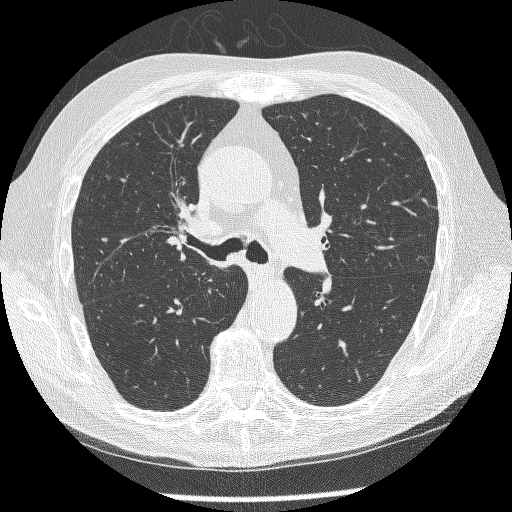
Axial slice 177 of 250 of a chest CT (slice 1 is the lowest), reconstructed with the BONE kernel at 120 kVp; 1.25 mm slice thickness and 335 mm image width.
Pulmonary nodule outlined by all four readers; box left=100, top=237, right=108, bottom=242 (the union of the readers' outlines on this slice); longest diameter on this slice 5.4 mm on average over the four outlines (4.8–5.9 mm). Ratings, by the readers' most common answer with dissent counted, for the whole nodule: texture 5/5 (solid) by two of four readers; the rest gave 3/5 (part-solid) (one), 4/5 (one); margin split among the readers: 2/5 (one), 3/5 (one), 4/5 (one), 5/5 (circumscribed) (one); sphericity 3/5 (ovoid), all four readers agreeing; calcification absent, all four readers agreeing; internal structure soft tissue from all four readers; subtlety split among the readers: 1/5 (one), 2/5 (one), 3/5 (one), 4/5 (one); malignancy likelihood 3/5 from all four readers. Scale key (1–5): texture non-solid→solid, margin indistinct→circumscribed, sphericity linear→round, subtlety extremely subtle→obvious, malignancy likelihood highly unlikely→highly suspicious of cancer. Box edges are in pixels from the top-left corner of the image.